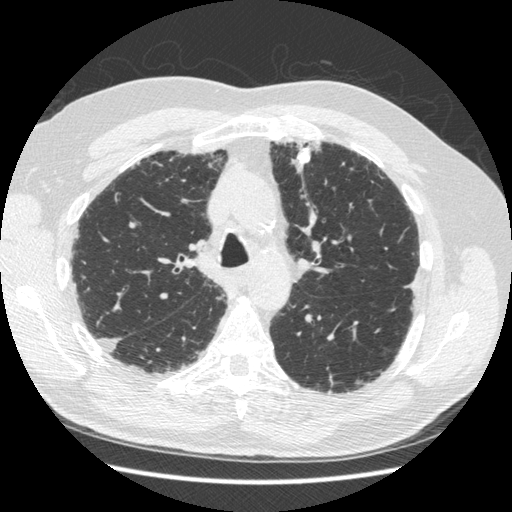
Axial slice 344 of 497 of a chest CT (slice 1 is the lowest), reconstructed with the STANDARD kernel at 120 kVp; 1.25 mm slice thickness and 360 mm image width.
Pulmonary nodule, outlined by all four readers. Box on this slice left=296, top=146, right=312, bottom=166, the union of the readers' outlines on this slice; longest diameter on this slice 13.6 mm on average over the four outlines (13.0–14.9 mm). The readers' prevailing ratings and who disagreed, for the whole nodule: texture 5/5 (solid), all four readers agreeing; margin 5/5 (circumscribed) by three of four readers; the rest gave 3/5 (one); sphericity 5/5 (round) by two of four readers; the rest gave 2/5 (one), 4/5 (one); calcification solid calcification, all four readers agreeing; internal structure soft tissue, all four readers agreeing; subtlety 5/5 from all four readers; malignancy likelihood 1/5 from all four readers. Scale key (1–5): texture non-solid→solid, margin indistinct→circumscribed, sphericity linear→round, subtlety extremely subtle→obvious, malignancy likelihood highly unlikely→highly suspicious of cancer. Box edges are in pixels from the top-left corner of the image.